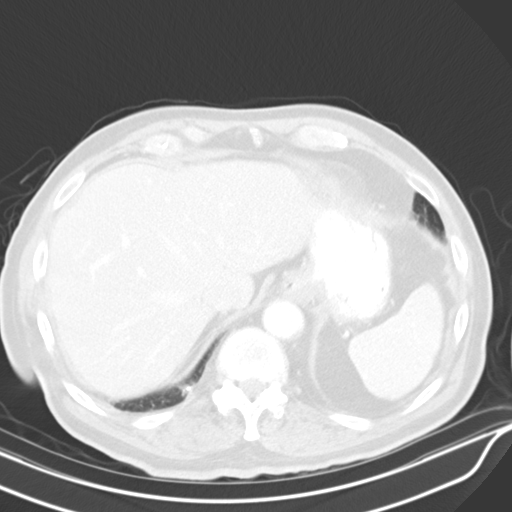
Slice 192/319 of a chest CT, counting up from the lowest; image width 373 mm, slice thickness 4.00 mm. Pulmonary nodule outlined by one of the four readers; box left=186, top=387, right=192, bottom=391 (that reader's outline on this slice); longest diameter on this slice 4.6 mm. Ratings by that reader, for the whole nodule: texture 5/5 (solid); margin 4/5; sphericity 5/5 (round); calcification solid calcification; internal structure soft tissue; subtlety 5/5; malignancy likelihood 1/5. Scale key (1–5): texture non-solid→solid, margin indistinct→circumscribed, sphericity linear→round, subtlety extremely subtle→obvious, malignancy likelihood highly unlikely→highly suspicious of cancer. Box edges are in pixels from the top-left corner of the image.
Tube voltage 130 kVp; convolution kernel B30s.